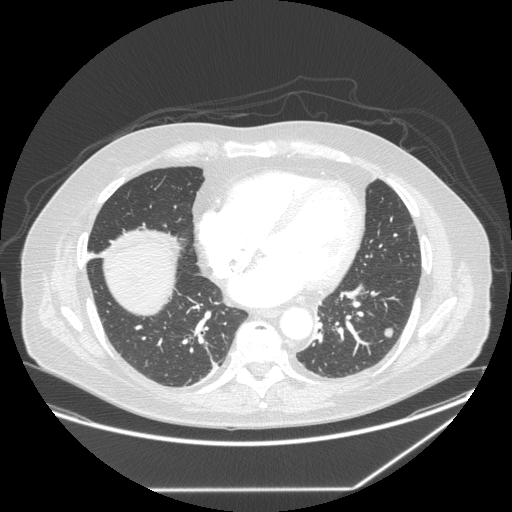
Slice 110/258 of a chest CT, counting up from the lowest; image width 440 mm, slice thickness 1.25 mm. Pulmonary nodule at left=383, top=328, right=393, bottom=338 (box = the union of the readers' outlines on this slice), outlined by all four readers; longest diameter on this slice 9.2 mm on average over the four outlines (7.9–9.8 mm). Ratings, by the readers' most common answer with dissent counted, for the whole nodule: texture 5/5 (solid) from all four readers; margin split among the readers: 4/5 (two), 5/5 (circumscribed) (two); sphericity 5/5 (round) by two of four readers; the rest gave 3/5 (ovoid) (one), 4/5 (one); calcification absent, all four readers agreeing; internal structure soft tissue, all four readers agreeing; most readers (three of four) put subtlety at 5/5, others 3/5 (one); malignancy likelihood 5/5 by two of four readers; the rest gave 2/5 (one), 3/5 (one). Scale key (1–5): texture non-solid→solid, margin indistinct→circumscribed, sphericity linear→round, subtlety extremely subtle→obvious, malignancy likelihood highly unlikely→highly suspicious of cancer. Box edges are in pixels from the top-left corner of the image.
Scan settings: 120 kVp, STANDARD reconstruction kernel.